Chest CT, axial plane, 120 kVp, kernel BONE. Slice 126/239 from the bottom of the scan; thickness 1.25 mm; image width 407 mm.
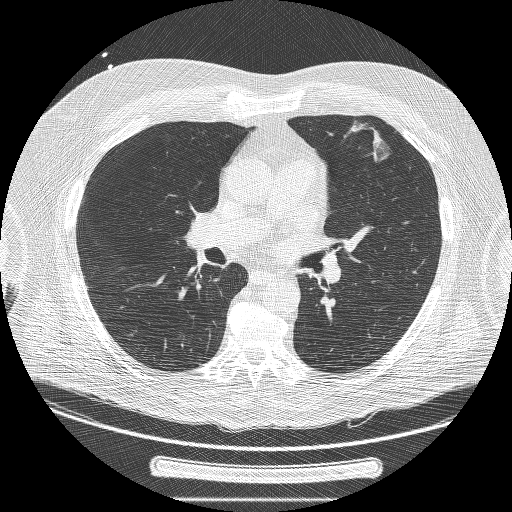
Pulmonary nodule, outlined by two of the four readers. Box on this slice left=345, top=121, right=390, bottom=162, the union of the readers' outlines on this slice; longest diameter on this slice 38.9 mm on average over the two outlines (37.9–39.9 mm). The readers' prevailing ratings and who disagreed, for the whole nodule: texture split among the readers: 3/5 (part-solid) (one), 5/5 (solid) (one); margin split among the readers: 1/5 (indistinct) (one), 3/5 (one); sphericity split among the readers: 1/5 (linear) (one), 3/5 (ovoid) (one); calcification absent, both readers agreeing; internal structure soft tissue from both readers; subtlety 5/5, both readers agreeing; malignancy likelihood 5/5 from both readers. Scale key (1–5): texture non-solid→solid, margin indistinct→circumscribed, sphericity linear→round, subtlety extremely subtle→obvious, malignancy likelihood highly unlikely→highly suspicious of cancer. Box edges are in pixels from the top-left corner of the image.